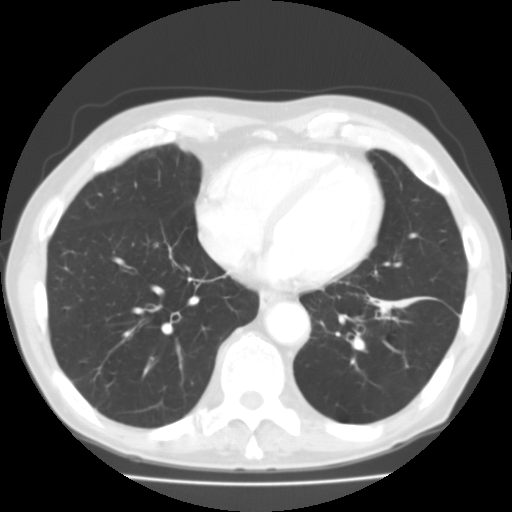
Axial slice 50 of 129 of a chest CT (slice 1 is the lowest), reconstructed with the FC01 kernel at 135 kVp; 3.00 mm slice thickness and 339 mm image width.
Pulmonary nodule outlined by one of the four readers; box left=153, top=243, right=158, bottom=247 (that reader's outline on this slice); longest diameter on this slice 3.6 mm. That reader's ratings, for the whole nodule: texture 5/5 (solid); margin 5/5 (circumscribed); sphericity 5/5 (round); calcification absent; internal structure soft tissue; subtlety 3/5; malignancy likelihood 2/5. Scale key (1–5): texture non-solid→solid, margin indistinct→circumscribed, sphericity linear→round, subtlety extremely subtle→obvious, malignancy likelihood highly unlikely→highly suspicious of cancer. Box edges are in pixels from the top-left corner of the image.